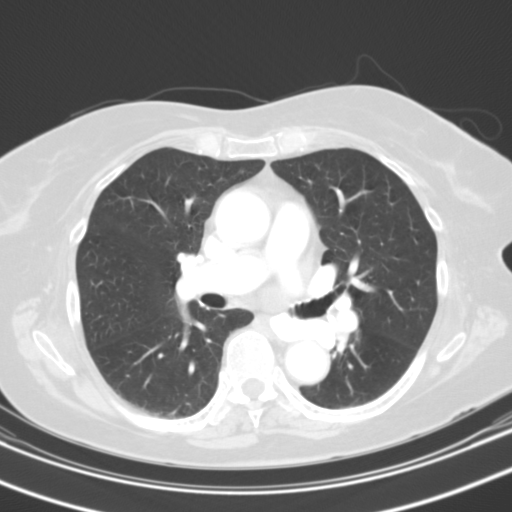
One axial slice (63 of 109, counting up from the lowest) of a chest CT acquired at 130 kVp with the B31s kernel; the image is 322 mm wide and the slice is 3.00 mm thick.
The readers outlined no nodule of 3 mm or more on this slice.